Axial slice 234 of 295 of a chest CT (slice 1 is the lowest), reconstructed with the STANDARD kernel at 120 kVp; 2.50 mm slice thickness and 360 mm image width.
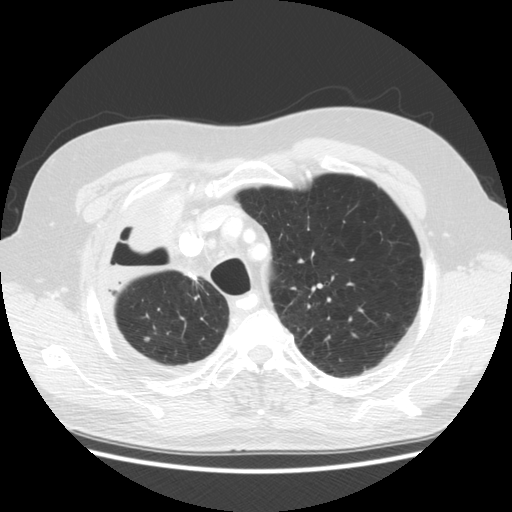
Pulmonary nodule at left=143, top=336, right=151, bottom=343 (box = the union of the readers' outlines on this slice), outlined by all four readers; the four outlines give a longest diameter on this slice between 4.7 and 5.7 mm. Ratings across the readers, for the whole nodule: texture 5/5 (solid) from all four readers; margin from 3/5 to 5/5 (circumscribed) across the four readers; sphericity from 3/5 (ovoid) to 5/5 (round) across the four readers; calcification absent from all four readers; internal structure soft tissue from all four readers; subtlety from 2/5 to 5/5 across the four readers; malignancy likelihood 2–3/5 (the readers disagree). Scale key (1–5): texture non-solid→solid, margin indistinct→circumscribed, sphericity linear→round, subtlety extremely subtle→obvious, malignancy likelihood highly unlikely→highly suspicious of cancer. Box edges are in pixels from the top-left corner of the image.